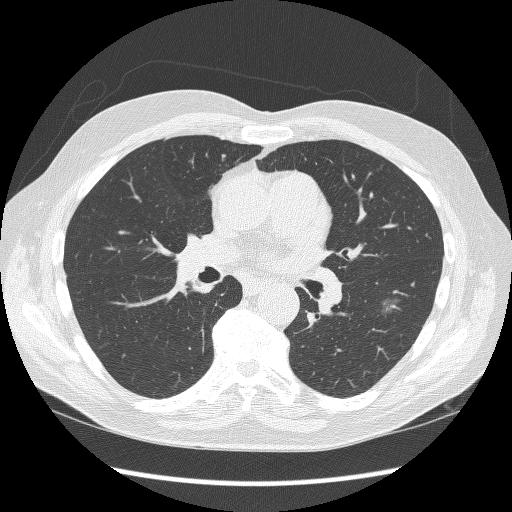
Chest CT, axial plane, 120 kVp, kernel BONE. Slice 180/298 from the bottom of the scan; thickness 1.25 mm; image width 368 mm.
Pulmonary nodule, outlined by two of the four readers. Box on this slice left=379, top=297, right=400, bottom=316, the union of the readers' outlines on this slice; median longest diameter on this slice 17.1 mm (readers' outlines 16.4–17.9 mm). Ratings, median across the readers with their spread, for the whole nodule: texture 1/5 (non-solid) from both readers; median margin 3/5 (readers ranged 1/5 (indistinct) to 5/5 (circumscribed)); sphericity 2.5/5 at the median of two readers, spread 2/5 to 3/5 (ovoid); calcification absent, both readers agreeing; internal structure soft tissue, both readers agreeing; subtlety 3.5/5 at the median of two readers, spread 3–4; median malignancy likelihood 3.5/5 (readers ranged 3–4). Scale key (1–5): texture non-solid→solid, margin indistinct→circumscribed, sphericity linear→round, subtlety extremely subtle→obvious, malignancy likelihood highly unlikely→highly suspicious of cancer. Box edges are in pixels from the top-left corner of the image.